Axial slice 144 of 236 of a chest CT (slice 1 is the lowest), reconstructed with the BONE kernel at 120 kVp; 1.25 mm slice thickness and 360 mm image width.
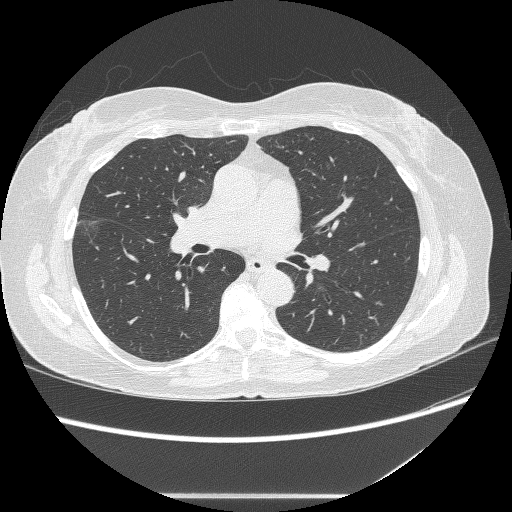
Pulmonary nodule, outlined by all four readers, three of them on this slice. Box on this slice left=79, top=219, right=102, bottom=231, the union of the readers' outlines on this slice; median longest diameter on this slice 13.8 mm (readers' outlines 12.3–16.3 mm). Ratings, median across the readers with their spread, for the whole nodule: texture 1/5 (non-solid) from all four readers; margin 1/5 (indistinct) at the median of four readers, spread 1/5 (indistinct) to 4/5; sphericity 4/5 at the median of four readers, spread 4/5 to 5/5 (round); calcification absent, all four readers agreeing; internal structure soft tissue, all four readers agreeing; subtlety 4/5 at the median of four readers, spread 3–5; malignancy likelihood 4/5 at the median of four readers, spread 3–4. Scale key (1–5): texture non-solid→solid, margin indistinct→circumscribed, sphericity linear→round, subtlety extremely subtle→obvious, malignancy likelihood highly unlikely→highly suspicious of cancer. Box edges are in pixels from the top-left corner of the image.